One axial slice (162 of 278, counting up from the lowest) of a chest CT acquired at 130 kVp with the B40s kernel; the image is 500 mm wide and the slice is 3.00 mm thick.
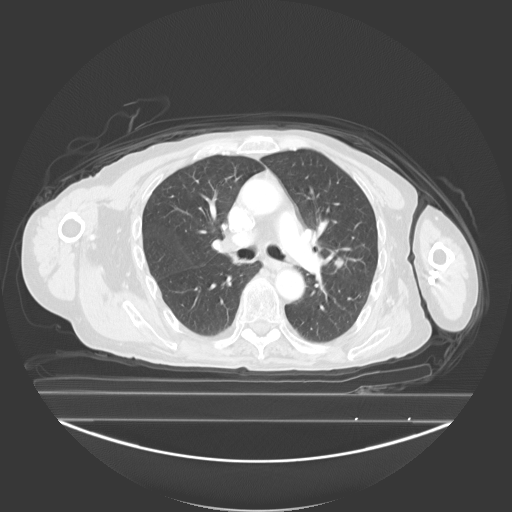
Pulmonary nodule outlined by three of the four readers; box left=334, top=257, right=344, bottom=269 (the union of the readers' outlines on this slice); median longest diameter on this slice 12.1 mm (readers' outlines 11.4–12.1 mm). Median ratings and the readers' spread, for the whole nodule: median texture 5/5 (solid) (readers ranged 4/5 to 5/5 (solid)); margin 4/5, all three readers agreeing; sphericity 5/5 (round) at the median of three readers, spread 4/5 to 5/5 (round); calcification absent, all three readers agreeing; internal structure soft tissue from all three readers; subtlety 4/5 at the median of three readers, spread 3–5; median malignancy likelihood 3/5 (readers ranged 2–4). Scale key (1–5): texture non-solid→solid, margin indistinct→circumscribed, sphericity linear→round, subtlety extremely subtle→obvious, malignancy likelihood highly unlikely→highly suspicious of cancer. Box edges are in pixels from the top-left corner of the image.